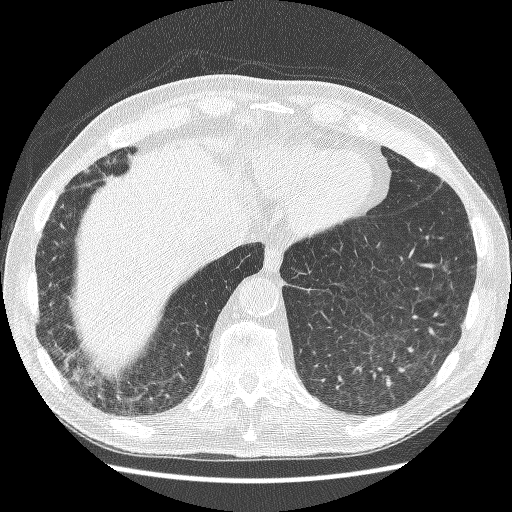
Axial chest CT slice 56 of 241 (counted from the lowest slice); 1.25 mm thick, image width 360 mm. Pulmonary nodule, outlined by all four readers, two of them on this slice. Box on this slice left=461, top=324, right=465, bottom=329, the union of the readers' outlines on this slice; longest diameter on this slice 2.5 mm on average over the two outlines (1.0–4.1 mm). Ratings, by the readers' most common answer with dissent counted, for the whole nodule: texture 5/5 (solid) from all four readers; most readers (three of four) put margin at 4/5, others 5/5 (circumscribed) (one); sphericity 4/5 by two of four readers; the rest gave 2/5 (one), 3/5 (ovoid) (one); calcification absent from all four readers; internal structure soft tissue from all four readers; subtlety 4/5 by three of four readers; the rest gave 3/5 (one); malignancy likelihood 2/5 by two of four readers; the rest gave 1/5 (one), 3/5 (one). Scale key (1–5): texture non-solid→solid, margin indistinct→circumscribed, sphericity linear→round, subtlety extremely subtle→obvious, malignancy likelihood highly unlikely→highly suspicious of cancer. Box edges are in pixels from the top-left corner of the image.
Scan settings: 120 kVp, BONE reconstruction kernel.